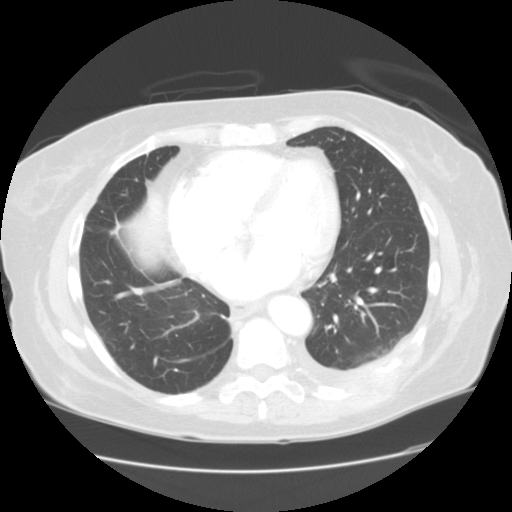
Axial chest CT slice 58 of 133 (counted from the lowest slice); 2.50 mm thick, image width 360 mm. Pulmonary nodule, outlined by two of the four readers. Box on this slice left=132, top=288, right=146, bottom=296, the union of the readers' outlines on this slice; longest diameter on this slice 8.5 mm on average over the two outlines (7.9–9.2 mm). The readers' prevailing ratings and who disagreed, for the whole nodule: texture 5/5 (solid) from both readers; margin 5/5 (circumscribed), both readers agreeing; sphericity split among the readers: 3/5 (ovoid) (one), 4/5 (one); calcification absent from both readers; internal structure soft tissue from both readers; subtlety split among the readers: 2/5 (one), 3/5 (one); malignancy likelihood 2/5, both readers agreeing. Scale key (1–5): texture non-solid→solid, margin indistinct→circumscribed, sphericity linear→round, subtlety extremely subtle→obvious, malignancy likelihood highly unlikely→highly suspicious of cancer. Box edges are in pixels from the top-left corner of the image.
Scan settings: 120 kVp, STANDARD reconstruction kernel.